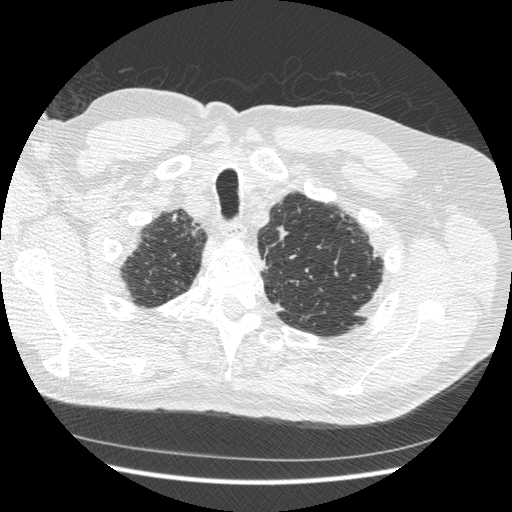
Axial chest CT slice 431 of 497 (counted from the lowest slice); 1.25 mm thick, image width 360 mm. Pulmonary nodule at left=278, top=230, right=290, bottom=239 (box = that reader's outline on this slice), outlined by one of the four readers; longest diameter on this slice 9.8 mm. Ratings by that reader, for the whole nodule: texture 5/5 (solid); margin 5/5 (circumscribed); sphericity 2/5; calcification absent; internal structure soft tissue; subtlety 3/5; malignancy likelihood 2/5. Scale key (1–5): texture non-solid→solid, margin indistinct→circumscribed, sphericity linear→round, subtlety extremely subtle→obvious, malignancy likelihood highly unlikely→highly suspicious of cancer. Box edges are in pixels from the top-left corner of the image.
Tube voltage 120 kVp; convolution kernel STANDARD.